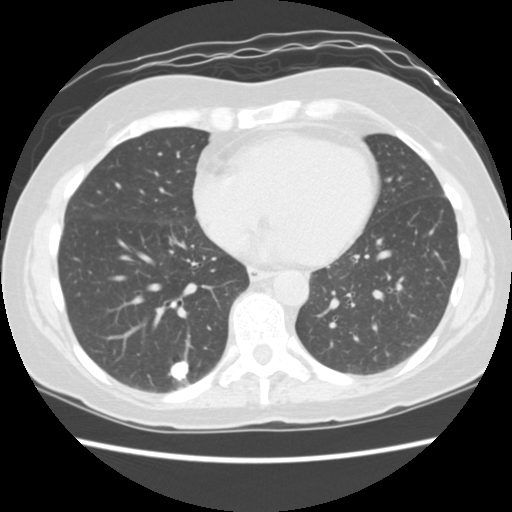
Axial chest CT slice 53 of 156 (counted from the lowest slice); 2.50 mm thick, image width 330 mm. Pulmonary nodule, outlined by all four readers. Box on this slice left=167, top=361, right=190, bottom=381, the union of the readers' outlines on this slice; the four outlines give a longest diameter on this slice between 12.7 and 15.9 mm. The readers' ratings, as ranges where they differ, for the whole nodule: texture 5/5 (solid) from all four readers; margin from 4/5 to 5/5 (circumscribed) across the four readers; sphericity from 3/5 (ovoid) to 5/5 (round) across the four readers; calcification: solid calcification (three), absent (one); internal structure soft tissue from all four readers; subtlety 5/5, all four readers agreeing; malignancy likelihood 1–5/5 (the readers disagree). Scale key (1–5): texture non-solid→solid, margin indistinct→circumscribed, sphericity linear→round, subtlety extremely subtle→obvious, malignancy likelihood highly unlikely→highly suspicious of cancer. Box edges are in pixels from the top-left corner of the image.
Scan settings: 120 kVp, STANDARD reconstruction kernel.